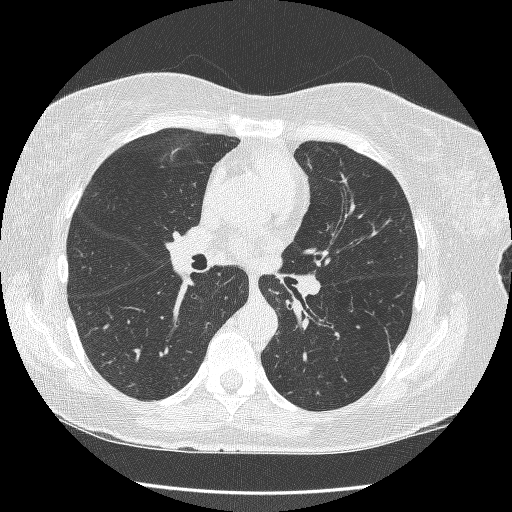
This is axial slice 136 of 246 (slice 1 is the lowest) of a chest CT; the image is 316 mm wide and the slice is 1.25 mm thick. Pulmonary nodule, outlined by all four readers, three of them on this slice. Box on this slice left=287, top=391, right=293, bottom=395, the union of the readers' outlines on this slice; longest diameter on this slice 3.3 mm on average over the three outlines (2.8–3.9 mm). The readers' prevailing ratings and who disagreed, for the whole nodule: most readers (three of four) put texture at 5/5 (solid), others 4/5 (one); margin 5/5 (circumscribed) by two of four readers; the rest gave 3/5 (one), 4/5 (one); sphericity 3/5 (ovoid) by two of four readers; the rest gave 2/5 (one), 4/5 (one); calcification absent from all four readers; internal structure soft tissue from all four readers; subtlety 3/5 by two of four readers; the rest gave 4/5 (one), 5/5 (one); malignancy likelihood 3/5 by three of four readers; the rest gave 2/5 (one). Scale key (1–5): texture non-solid→solid, margin indistinct→circumscribed, sphericity linear→round, subtlety extremely subtle→obvious, malignancy likelihood highly unlikely→highly suspicious of cancer. Box edges are in pixels from the top-left corner of the image.
Acquired at 120 kVp and reconstructed with the BONE kernel.